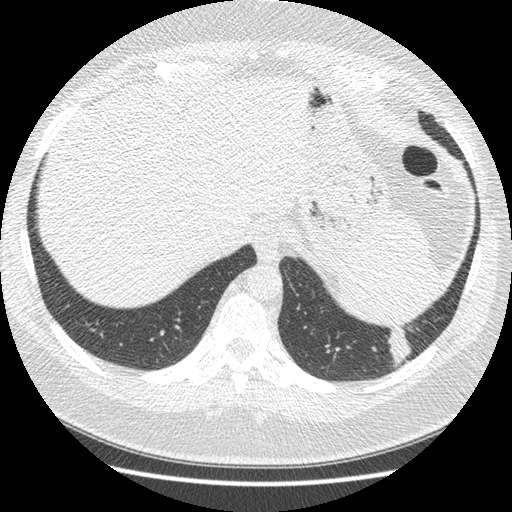
Chest CT, axial plane, 120 kVp, kernel STANDARD. Slice 53/421 from the bottom of the scan; thickness 1.25 mm; image width 360 mm.
Pulmonary nodule outlined four times (the source holds four more outlines, not used); box left=388, top=324, right=412, bottom=369 (the union of the readers' outlines on this slice); median longest diameter on this slice 28.5 mm (readers' outlines 27.6–29.8 mm). Median ratings and the readers' spread, for the whole nodule: texture 5/5 (solid) at the median of four readers, spread 4/5 to 5/5 (solid); median margin 4/5 (readers ranged 3/5 to 4/5); sphericity 2.5/5 at the median of four readers, spread 2/5 to 4/5; calcification absent, all four readers agreeing; internal structure soft tissue, all four readers agreeing; median subtlety 5/5 (readers ranged 4–5); malignancy likelihood 3.5/5 at the median of four readers, spread 2–5. Scale key (1–5): texture non-solid→solid, margin indistinct→circumscribed, sphericity linear→round, subtlety extremely subtle→obvious, malignancy likelihood highly unlikely→highly suspicious of cancer. Box edges are in pixels from the top-left corner of the image.